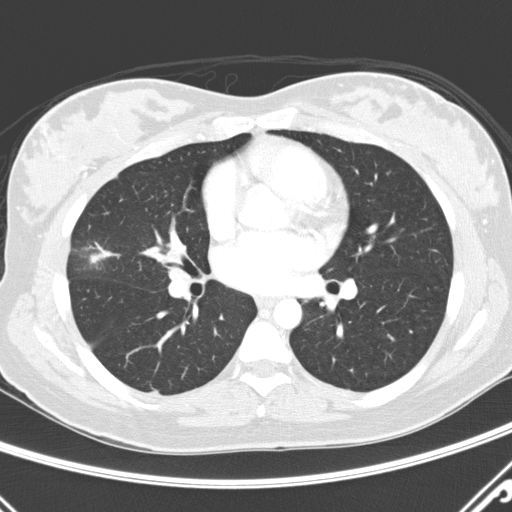
One axial slice (151 of 290, counting up from the lowest) of a chest CT acquired at 120 kVp with the D kernel; the image is 332 mm wide and the slice is 2.00 mm thick.
Pulmonary nodule, outlined by all four readers. Box on this slice left=87, top=243, right=121, bottom=264, the union of the readers' outlines on this slice; longest diameter on this slice 9.4–22.5 mm across the four outlines. The readers' ratings, as ranges where they differ, for the whole nodule: texture from 3/5 (part-solid) to 5/5 (solid) across the four readers; margin from 1/5 (indistinct) to 3/5 across the four readers; sphericity from 2/5 to 4/5 across the four readers; calcification absent from all four readers; internal structure soft tissue, all four readers agreeing; subtlety 5/5 from all four readers; malignancy likelihood from 3/5 to 5/5 across the four readers. Scale key (1–5): texture non-solid→solid, margin indistinct→circumscribed, sphericity linear→round, subtlety extremely subtle→obvious, malignancy likelihood highly unlikely→highly suspicious of cancer. Box edges are in pixels from the top-left corner of the image.